One axial slice (82 of 143, counting up from the lowest) of a chest CT acquired at 120 kVp with the STANDARD kernel; the image is 440 mm wide and the slice is 2.50 mm thick.
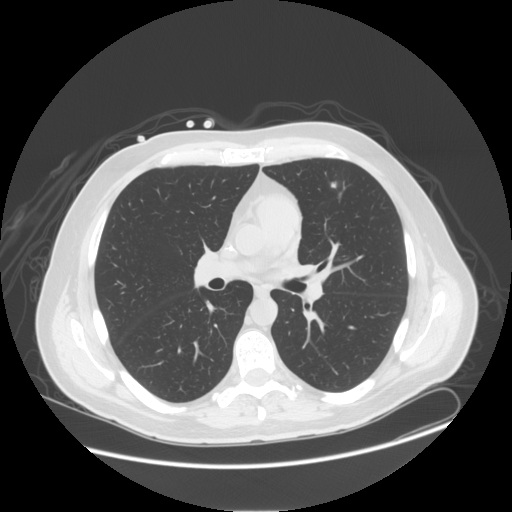
Pulmonary nodule, outlined by one of the four readers. Box on this slice left=330, top=181, right=338, bottom=189, that reader's outline on this slice; longest diameter on this slice 8.6 mm. Ratings by that reader, for the whole nodule: texture 5/5 (solid); margin 3/5; sphericity 5/5 (round); calcification absent; internal structure soft tissue; subtlety 3/5; malignancy likelihood 3/5. Scale key (1–5): texture non-solid→solid, margin indistinct→circumscribed, sphericity linear→round, subtlety extremely subtle→obvious, malignancy likelihood highly unlikely→highly suspicious of cancer. Box edges are in pixels from the top-left corner of the image.